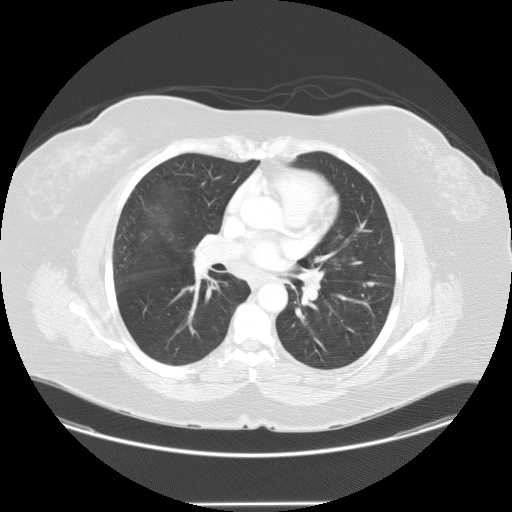
Axial chest CT slice 43 of 95 (counted from the lowest slice); 2.50 mm thick, image width 440 mm. Pulmonary nodule at left=367, top=281, right=376, bottom=287 (box = the union of the readers' outlines on this slice), outlined by all four readers; median longest diameter on this slice 7.4 mm (readers' outlines 6.2–7.9 mm). Ratings, median across the readers with their spread, for the whole nodule: texture 5/5 (solid) from all four readers; margin 4.5/5 at the median of four readers, spread 4/5 to 5/5 (circumscribed); sphericity 3.5/5 at the median of four readers, spread 3/5 (ovoid) to 5/5 (round); calcification absent, all four readers agreeing; internal structure soft tissue from all four readers; subtlety 3/5 at the median of four readers, spread 2–3; malignancy likelihood 2/5 at the median of four readers, spread 2–3. Scale key (1–5): texture non-solid→solid, margin indistinct→circumscribed, sphericity linear→round, subtlety extremely subtle→obvious, malignancy likelihood highly unlikely→highly suspicious of cancer. Box edges are in pixels from the top-left corner of the image.
Acquired at 120 kVp and reconstructed with the STANDARD kernel.